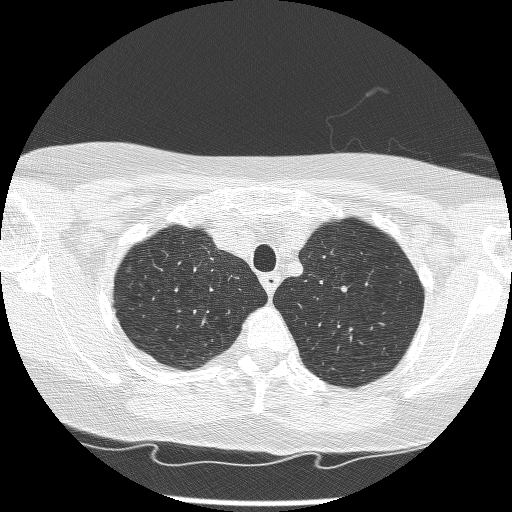
Axial chest CT slice 176 of 209 (counted from the lowest slice); tube voltage 120 kVp, convolution kernel BONE; slices 1.25 mm thick, image width 316 mm.
Pulmonary nodule, outlined by one of the four readers. Box on this slice left=126, top=264, right=132, bottom=273, that reader's outline on this slice; longest diameter on this slice 6.2 mm. That reader's ratings, for the whole nodule: texture 1/5 (non-solid); margin 1/5 (indistinct); sphericity 4/5; calcification absent; internal structure soft tissue; subtlety 1/5; malignancy likelihood 2/5. Scale key (1–5): texture non-solid→solid, margin indistinct→circumscribed, sphericity linear→round, subtlety extremely subtle→obvious, malignancy likelihood highly unlikely→highly suspicious of cancer. Box edges are in pixels from the top-left corner of the image.